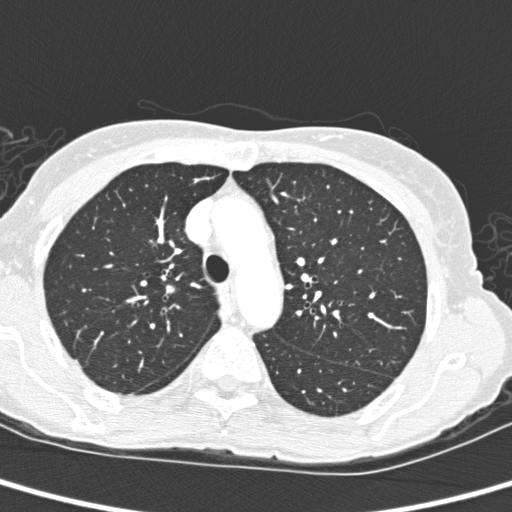
Chest CT, axial plane, 120 kVp, kernel D. Slice 201/280 from the bottom of the scan; thickness 1.00 mm; image width 289 mm.
Pulmonary nodule at left=166, top=284, right=176, bottom=294 (box = the union of the readers' outlines on this slice), outlined by all four readers; median longest diameter on this slice 6.4 mm (readers' outlines 4.9–6.4 mm). Median ratings and the readers' spread, for the whole nodule: median texture 5/5 (solid) (readers ranged 4/5 to 5/5 (solid)); margin 4.5/5 at the median of four readers, spread 4/5 to 5/5 (circumscribed); sphericity 4.5/5 at the median of four readers, spread 3/5 (ovoid) to 5/5 (round); calcification absent, all four readers agreeing; internal structure soft tissue, all four readers agreeing; subtlety 4.5/5 at the median of four readers, spread 4–5; median malignancy likelihood 4.5/5 (readers ranged 2–5). Scale key (1–5): texture non-solid→solid, margin indistinct→circumscribed, sphericity linear→round, subtlety extremely subtle→obvious, malignancy likelihood highly unlikely→highly suspicious of cancer. Box edges are in pixels from the top-left corner of the image.